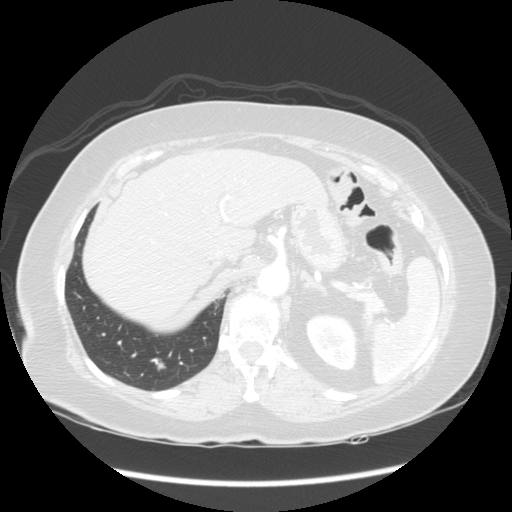
Slice 45/141 of a chest CT, counting up from the lowest; image width 360 mm, slice thickness 2.50 mm. Pulmonary nodule at left=150, top=357, right=168, bottom=372 (box = the union of the readers' outlines on this slice), outlined by all four readers; longest diameter on this slice 9.2–12.6 mm across the four outlines. Ratings across the readers, for the whole nodule: texture 5/5 (solid) from all four readers; margin from 3/5 to 4/5 across the four readers; sphericity from 3/5 (ovoid) to 4/5 across the four readers; calcification absent, all four readers agreeing; internal structure soft tissue from all four readers; subtlety 4–5/5 (the readers disagree); malignancy likelihood rated between 4 and 5 out of 5 by the four readers. Scale key (1–5): texture non-solid→solid, margin indistinct→circumscribed, sphericity linear→round, subtlety extremely subtle→obvious, malignancy likelihood highly unlikely→highly suspicious of cancer. Box edges are in pixels from the top-left corner of the image.
Tube voltage 120 kVp; convolution kernel STANDARD.